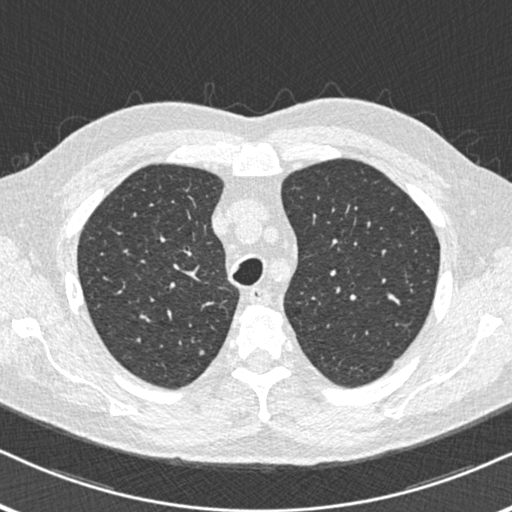
This is axial slice 354 of 455 (slice 1 is the lowest) of a chest CT; the image is 324 mm wide and the slice is 0.75 mm thick. Pulmonary nodule outlined by one of the four readers; box left=199, top=350, right=205, bottom=355 (that reader's outline on this slice); longest diameter on this slice 4.6 mm. That reader's ratings, for the whole nodule: texture 5/5 (solid); margin 5/5 (circumscribed); sphericity 4/5; calcification absent; internal structure soft tissue; subtlety 5/5; malignancy likelihood 3/5. Scale key (1–5): texture non-solid→solid, margin indistinct→circumscribed, sphericity linear→round, subtlety extremely subtle→obvious, malignancy likelihood highly unlikely→highly suspicious of cancer. Box edges are in pixels from the top-left corner of the image.
Tube voltage 120 kVp; convolution kernel B30f.